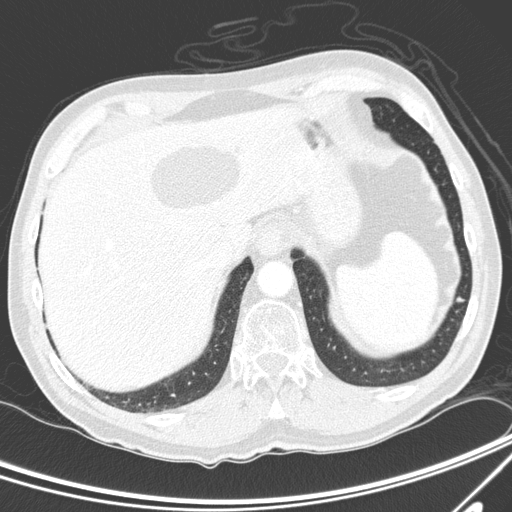
Chest CT, axial plane, 120 kVp, kernel D. Slice 44/300 from the bottom of the scan; thickness 2.00 mm; image width 347 mm.
Pulmonary nodule outlined by three of the four readers; box left=456, top=296, right=465, bottom=303 (the union of the readers' outlines on this slice); the three outlines give a longest diameter on this slice between 4.5 and 6.2 mm. Ratings across the readers, for the whole nodule: texture 5/5 (solid) from all three readers; margin from 4/5 to 5/5 (circumscribed) across the three readers; sphericity from 4/5 to 5/5 (round) across the three readers; calcification absent from all three readers; internal structure soft tissue from all three readers; subtlety 3–4/5 (the readers disagree); malignancy likelihood rated between 2 and 3 out of 5 by the three readers. Scale key (1–5): texture non-solid→solid, margin indistinct→circumscribed, sphericity linear→round, subtlety extremely subtle→obvious, malignancy likelihood highly unlikely→highly suspicious of cancer. Box edges are in pixels from the top-left corner of the image.